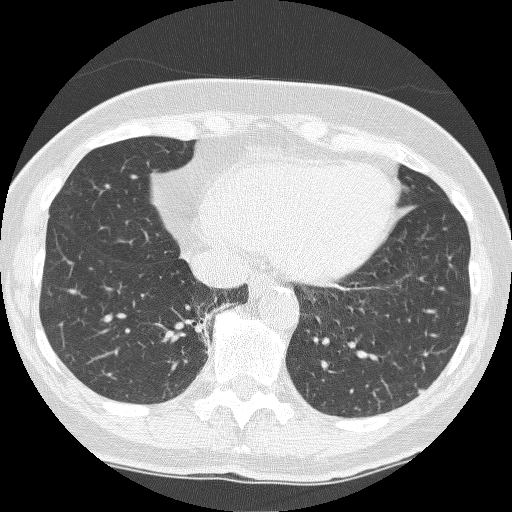
Slice 75/250 of a chest CT, counting up from the lowest; image width 300 mm, slice thickness 1.25 mm. Pulmonary nodule outlined by three of the four readers; box left=416, top=387, right=426, bottom=396 (the union of the readers' outlines on this slice); the three outlines give a longest diameter on this slice between 5.2 and 5.4 mm. Ratings across the readers, for the whole nodule: texture from 4/5 to 5/5 (solid) across the three readers; margin from 4/5 to 5/5 (circumscribed) across the three readers; sphericity from 3/5 (ovoid) to 4/5 across the three readers; calcification absent from all three readers; internal structure soft tissue, all three readers agreeing; subtlety rated between 4 and 5 out of 5 by the three readers; malignancy likelihood rated between 3 and 4 out of 5 by the three readers. Scale key (1–5): texture non-solid→solid, margin indistinct→circumscribed, sphericity linear→round, subtlety extremely subtle→obvious, malignancy likelihood highly unlikely→highly suspicious of cancer. Box edges are in pixels from the top-left corner of the image.
Tube voltage 120 kVp; convolution kernel BONE.